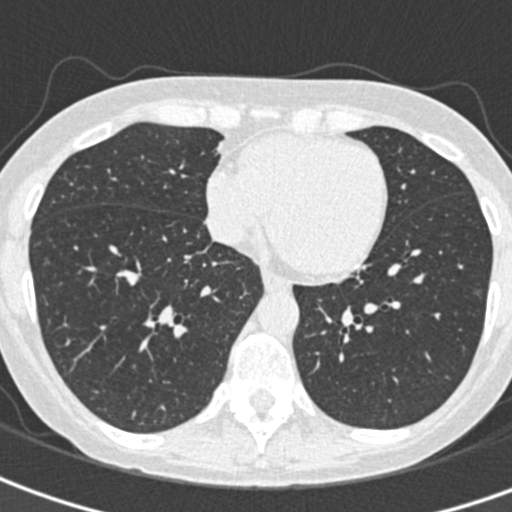
Slice 160/425 of a chest CT, counting up from the lowest; image width 276 mm, slice thickness 0.75 mm. The readers outlined no nodule of 3 mm or more on this slice.
Scan settings: 120 kVp, B30f reconstruction kernel.